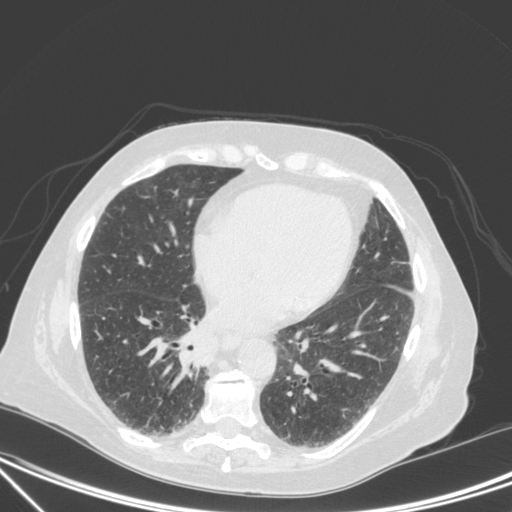
This is axial slice 125 of 350 (slice 1 is the lowest) of a chest CT; the image is 371 mm wide and the slice is 1.50 mm thick. Pulmonary nodule at left=192, top=334, right=218, bottom=366 (box = that reader's outline on this slice), outlined by one of the four readers; longest diameter on this slice 28.6 mm. Ratings by that reader, for the whole nodule: texture 5/5 (solid); margin 3/5; sphericity 3/5 (ovoid); calcification absent; internal structure soft tissue; subtlety 5/5; malignancy likelihood 4/5. Scale key (1–5): texture non-solid→solid, margin indistinct→circumscribed, sphericity linear→round, subtlety extremely subtle→obvious, malignancy likelihood highly unlikely→highly suspicious of cancer. Box edges are in pixels from the top-left corner of the image.
Tube voltage 120 kVp; convolution kernel C.